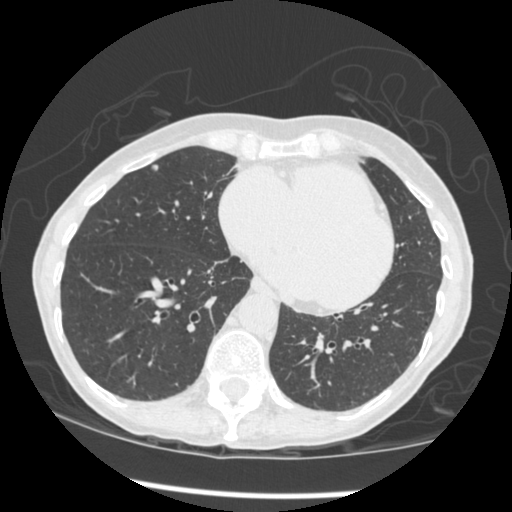
Slice 164/461 of a chest CT, counting up from the lowest; image width 330 mm, slice thickness 1.25 mm. Pulmonary nodule, outlined by all four readers. Box on this slice left=150, top=163, right=159, bottom=171, the union of the readers' outlines on this slice; longest diameter on this slice 5.4 mm on average over the four outlines (4.6–6.9 mm). Ratings, by the readers' most common answer with dissent counted, for the whole nodule: texture 5/5 (solid) from all four readers; margin 5/5 (circumscribed) from all four readers; most readers (three of four) put sphericity at 5/5 (round), others 4/5 (one); calcification absent from all four readers; internal structure soft tissue from all four readers; most readers (three of four) put subtlety at 4/5, others 3/5 (one); malignancy likelihood 2/5 by two of four readers; the rest gave 1/5 (one), 3/5 (one). Scale key (1–5): texture non-solid→solid, margin indistinct→circumscribed, sphericity linear→round, subtlety extremely subtle→obvious, malignancy likelihood highly unlikely→highly suspicious of cancer. Box edges are in pixels from the top-left corner of the image.
Scan settings: 120 kVp, STANDARD reconstruction kernel.